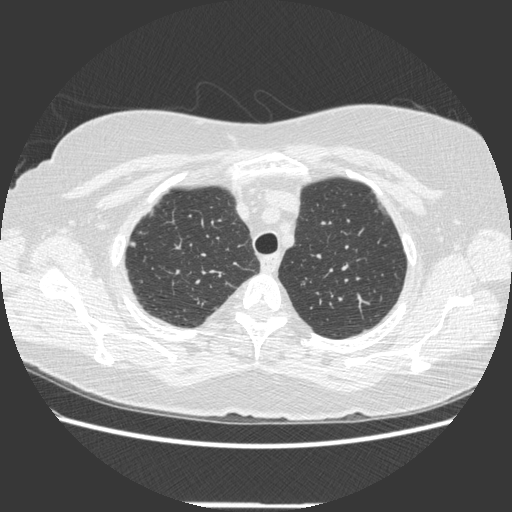
Slice 375/452 of a chest CT, counting up from the lowest; image width 360 mm, slice thickness 1.25 mm. Pulmonary nodule outlined by two of the four readers; box left=129, top=241, right=136, bottom=247 (the union of the readers' outlines on this slice); longest diameter on this slice 5.0–6.0 mm across the two outlines. The readers' ratings, as ranges where they differ, for the whole nodule: texture from 3/5 (part-solid) to 5/5 (solid) across the two readers; margin from 3/5 to 5/5 (circumscribed) across the two readers; sphericity 4/5, both readers agreeing; calcification absent, both readers agreeing; internal structure soft tissue from both readers; subtlety from 2/5 to 4/5 across the two readers; malignancy likelihood 2–3/5 (the readers disagree). Scale key (1–5): texture non-solid→solid, margin indistinct→circumscribed, sphericity linear→round, subtlety extremely subtle→obvious, malignancy likelihood highly unlikely→highly suspicious of cancer. Box edges are in pixels from the top-left corner of the image.
Scan settings: 120 kVp, STANDARD reconstruction kernel.